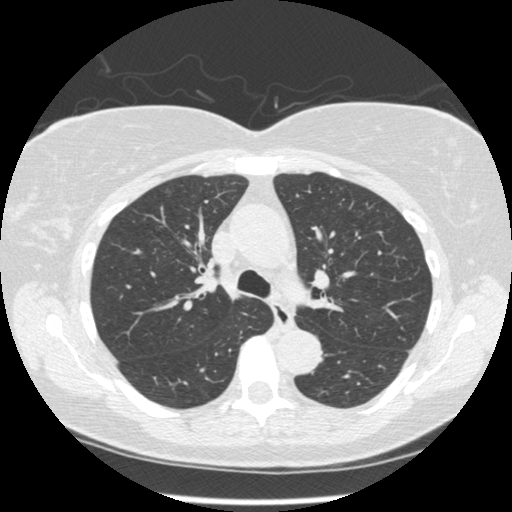
Axial chest CT slice 323 of 490 (counted from the lowest slice); tube voltage 120 kVp, convolution kernel STANDARD; slices 1.25 mm thick, image width 330 mm.
Pulmonary nodule, outlined by one of the four readers. Box on this slice left=164, top=187, right=171, bottom=197, that reader's outline on this slice; longest diameter on this slice 7.2 mm. That reader's ratings, for the whole nodule: texture 4/5; margin 5/5 (circumscribed); sphericity 4/5; calcification absent; internal structure soft tissue; subtlety 3/5; malignancy likelihood 2/5. Scale key (1–5): texture non-solid→solid, margin indistinct→circumscribed, sphericity linear→round, subtlety extremely subtle→obvious, malignancy likelihood highly unlikely→highly suspicious of cancer. Box edges are in pixels from the top-left corner of the image.